One axial slice (80 of 280, counting up from the lowest) of a chest CT acquired at 120 kVp with the D kernel; the image is 341 mm wide and the slice is 1.00 mm thick.
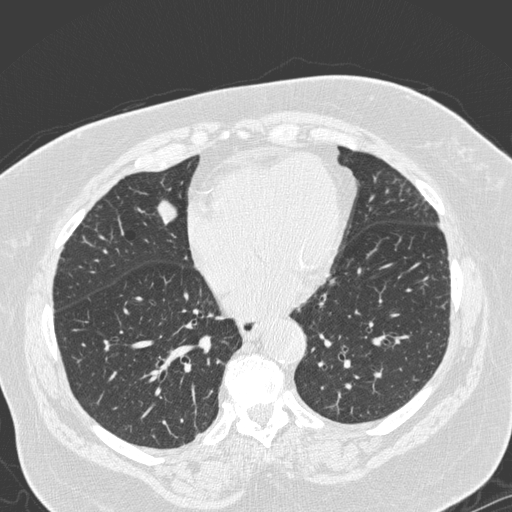
Pulmonary nodule, outlined by all four readers. Box on this slice left=156, top=199, right=179, bottom=225, the union of the readers' outlines on this slice; longest diameter on this slice 16.2 mm on average over the four outlines (14.6–17.7 mm). The readers' prevailing ratings and who disagreed, for the whole nodule: texture 5/5 (solid), all four readers agreeing; margin split among the readers: 4/5 (two), 5/5 (circumscribed) (two); sphericity 5/5 (round) by two of four readers; the rest gave 3/5 (ovoid) (one), 4/5 (one); calcification absent from all four readers; internal structure soft tissue from all four readers; subtlety 5/5 from all four readers; malignancy likelihood 5/5 by two of four readers; the rest gave 2/5 (one), 4/5 (one). Scale key (1–5): texture non-solid→solid, margin indistinct→circumscribed, sphericity linear→round, subtlety extremely subtle→obvious, malignancy likelihood highly unlikely→highly suspicious of cancer. Box edges are in pixels from the top-left corner of the image.